Axial chest CT slice 84 of 214 (counted from the lowest slice); tube voltage 120 kVp, convolution kernel LUNG; slices 1.25 mm thick, image width 420 mm.
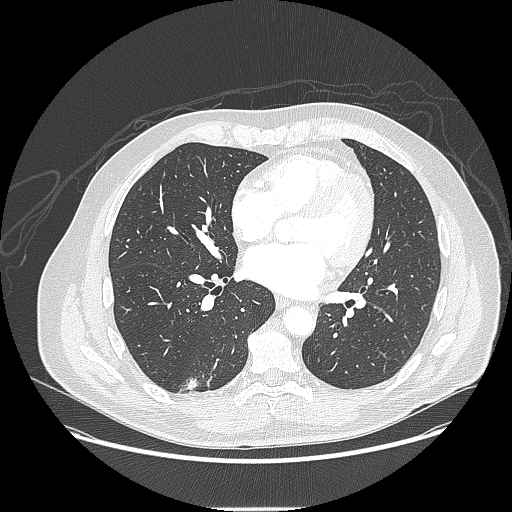
Pulmonary nodule at left=184, top=378, right=198, bottom=390 (box = the union of the readers' outlines on this slice), outlined by all four readers, three of them on this slice; longest diameter on this slice 9.2–12.8 mm across the three outlines. Ratings across the readers, for the whole nodule: texture from 4/5 to 5/5 (solid) across the four readers; margin from 1/5 (indistinct) to 4/5 across the four readers; sphericity from 2/5 to 3/5 (ovoid) across the four readers; calcification absent, all four readers agreeing; internal structure soft tissue, all four readers agreeing; subtlety rated between 4 and 5 out of 5 by the four readers; malignancy likelihood rated between 3 and 4 out of 5 by the four readers. Scale key (1–5): texture non-solid→solid, margin indistinct→circumscribed, sphericity linear→round, subtlety extremely subtle→obvious, malignancy likelihood highly unlikely→highly suspicious of cancer. Box edges are in pixels from the top-left corner of the image.